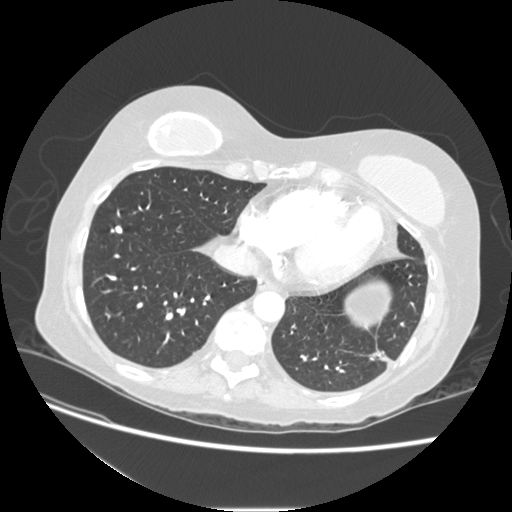
One axial slice (68 of 232, counting up from the lowest) of a chest CT acquired at 120 kVp with the STANDARD kernel; the image is 360 mm wide and the slice is 1.25 mm thick.
Pulmonary nodule at left=115, top=224, right=123, bottom=234 (box = the union of the readers' outlines on this slice), outlined by all four readers; longest diameter on this slice 6.7 mm on average over the four outlines (6.6–7.0 mm). The readers' prevailing ratings and who disagreed, for the whole nodule: texture 5/5 (solid) from all four readers; margin 5/5 (circumscribed) from all four readers; most readers (three of four) put sphericity at 3/5 (ovoid), others 5/5 (round) (one); calcification solid calcification by three of four readers, absent (one); internal structure soft tissue from all four readers; subtlety 5/5 by two of four readers; the rest gave 3/5 (one), 4/5 (one); most readers (three of four) put malignancy likelihood at 1/5, others 2/5 (one). Scale key (1–5): texture non-solid→solid, margin indistinct→circumscribed, sphericity linear→round, subtlety extremely subtle→obvious, malignancy likelihood highly unlikely→highly suspicious of cancer. Box edges are in pixels from the top-left corner of the image.